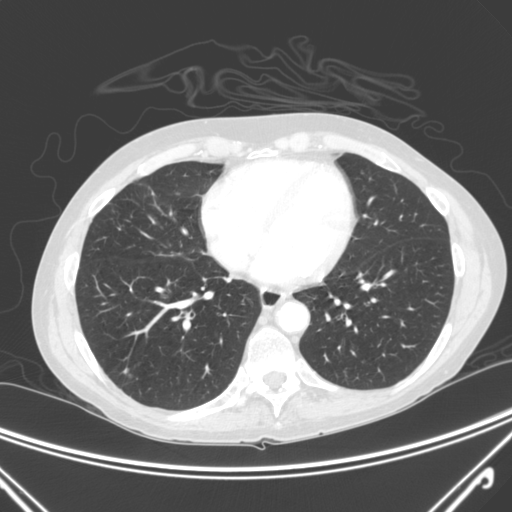
This is axial slice 106 of 300 (slice 1 is the lowest) of a chest CT; the image is 366 mm wide and the slice is 2.00 mm thick. Two pulmonary nodules on this slice, listed from the image's left to its right. (1) Pulmonary nodule, outlined by two of the four readers. Box on this slice left=122, top=368, right=129, bottom=374, the union of the readers' outlines on this slice; the two outlines give a longest diameter on this slice between 4.2 and 5.2 mm. Ratings across the readers, for the whole nodule: texture from 3/5 (part-solid) to 5/5 (solid) across the two readers; margin from 3/5 to 5/5 (circumscribed) across the two readers; sphericity from 2/5 to 4/5 across the two readers; calcification absent, both readers agreeing; internal structure soft tissue from both readers; subtlety 2–4/5 (the readers disagree); malignancy likelihood 3/5, both readers agreeing. (2) Pulmonary nodule outlined by three of the four readers, two of them on this slice; box left=128, top=374, right=133, bottom=378 (the union of the readers' outlines on this slice); longest diameter on this slice 3.7 mm on average over the two outlines (3.6–3.8 mm). Ratings, by the readers' most common answer with dissent counted, for the whole nodule: texture 5/5 (solid), all three readers agreeing; most readers (two of three) put margin at 4/5, others 5/5 (circumscribed) (one); most readers (two of three) put sphericity at 5/5 (round), others 4/5 (one); calcification absent, all three readers agreeing; internal structure soft tissue, all three readers agreeing; subtlety split among the readers: 3/5 (one), 4/5 (one), 5/5 (one); malignancy likelihood 3/5 by two of three readers; the rest gave 2/5 (one). Scale key (1–5): texture non-solid→solid, margin indistinct→circumscribed, sphericity linear→round, subtlety extremely subtle→obvious, malignancy likelihood highly unlikely→highly suspicious of cancer. Box edges are in pixels from the top-left corner of the image.
Tube voltage 120 kVp; convolution kernel C.